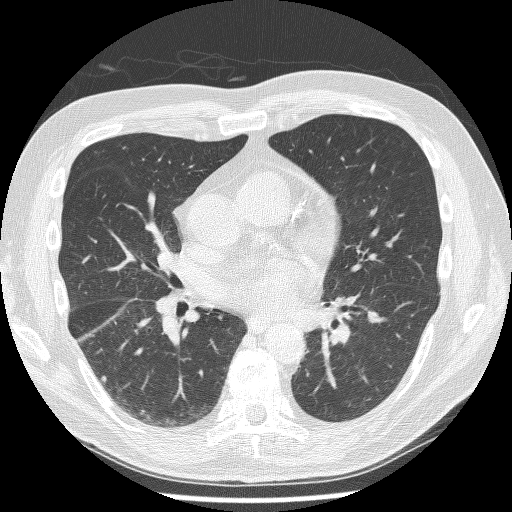
One axial slice (126 of 244, counting up from the lowest) of a chest CT acquired at 120 kVp with the BONE kernel; the image is 345 mm wide and the slice is 1.25 mm thick.
Pulmonary nodule at left=101, top=375, right=107, bottom=383 (box = the union of the readers' outlines on this slice), outlined by all four readers; the four outlines give a longest diameter on this slice between 3.9 and 6.4 mm. Ratings across the readers, for the whole nodule: texture from 4/5 to 5/5 (solid) across the four readers; margin from 2/5 to 5/5 (circumscribed) across the four readers; sphericity from 3/5 (ovoid) to 5/5 (round) across the four readers; calcification absent from all four readers; internal structure soft tissue, all four readers agreeing; subtlety from 3/5 to 4/5 across the four readers; malignancy likelihood 2–4/5 (the readers disagree). Scale key (1–5): texture non-solid→solid, margin indistinct→circumscribed, sphericity linear→round, subtlety extremely subtle→obvious, malignancy likelihood highly unlikely→highly suspicious of cancer. Box edges are in pixels from the top-left corner of the image.